One axial slice (165 of 253, counting up from the lowest) of a chest CT acquired at 120 kVp with the STANDARD kernel; the image is 380 mm wide and the slice is 1.25 mm thick.
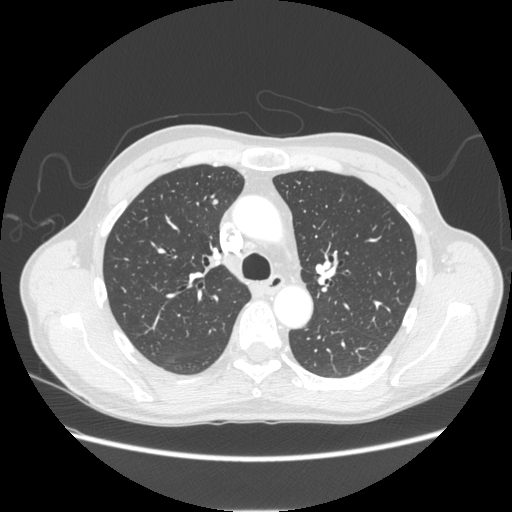
Pulmonary nodule at left=212, top=199, right=218, bottom=205 (box = the union of the readers' outlines on this slice), outlined by three of the four readers; median longest diameter on this slice 5.0 mm (readers' outlines 4.8–5.4 mm). Ratings, median across the readers with their spread, for the whole nodule: texture 5/5 (solid), all three readers agreeing; margin 5/5 (circumscribed), all three readers agreeing; sphericity 5/5 (round) at the median of three readers, spread 3/5 (ovoid) to 5/5 (round); calcification absent from all three readers; internal structure soft tissue, all three readers agreeing; median subtlety 3/5 (readers ranged 2–3); malignancy likelihood 3/5 at the median of three readers, spread 2–3. Scale key (1–5): texture non-solid→solid, margin indistinct→circumscribed, sphericity linear→round, subtlety extremely subtle→obvious, malignancy likelihood highly unlikely→highly suspicious of cancer. Box edges are in pixels from the top-left corner of the image.